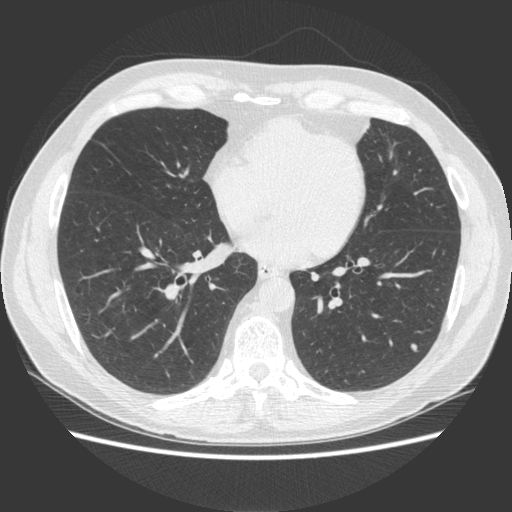
Axial chest CT slice 199 of 500 (counted from the lowest slice); tube voltage 120 kVp, convolution kernel STANDARD; slices 1.25 mm thick, image width 360 mm.
Pulmonary nodule, outlined by three of the four readers. Box on this slice left=410, top=343, right=417, bottom=353, the union of the readers' outlines on this slice; median longest diameter on this slice 6.3 mm (readers' outlines 6.0–7.9 mm). Ratings, median across the readers with their spread, for the whole nodule: texture 5/5 (solid) at the median of three readers, spread 4/5 to 5/5 (solid); margin 4/5 at the median of three readers, spread 4/5 to 5/5 (circumscribed); median sphericity 4/5 (readers ranged 3/5 (ovoid) to 5/5 (round)); calcification absent, all three readers agreeing; internal structure soft tissue from all three readers; median subtlety 4/5 (readers ranged 4–5); malignancy likelihood 2/5 at the median of three readers, spread 2–4. Scale key (1–5): texture non-solid→solid, margin indistinct→circumscribed, sphericity linear→round, subtlety extremely subtle→obvious, malignancy likelihood highly unlikely→highly suspicious of cancer. Box edges are in pixels from the top-left corner of the image.